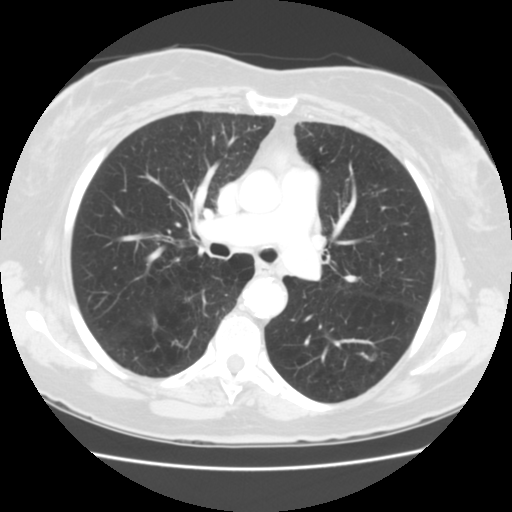
Axial chest CT slice 86 of 133 (counted from the lowest slice); tube voltage 120 kVp, convolution kernel STANDARD; slices 2.50 mm thick, image width 320 mm.
Pulmonary nodule outlined by all four readers, two of them on this slice; box left=370, top=352, right=377, bottom=360 (the union of the readers' outlines on this slice); longest diameter on this slice 2.8–5.0 mm across the two outlines. Ratings across the readers, for the whole nodule: texture from 4/5 to 5/5 (solid) across the four readers; margin from 3/5 to 5/5 (circumscribed) across the four readers; sphericity from 3/5 (ovoid) to 5/5 (round) across the four readers; calcification absent, all four readers agreeing; internal structure soft tissue from all four readers; subtlety from 3/5 to 4/5 across the four readers; malignancy likelihood rated between 2 and 4 out of 5 by the four readers. Scale key (1–5): texture non-solid→solid, margin indistinct→circumscribed, sphericity linear→round, subtlety extremely subtle→obvious, malignancy likelihood highly unlikely→highly suspicious of cancer. Box edges are in pixels from the top-left corner of the image.